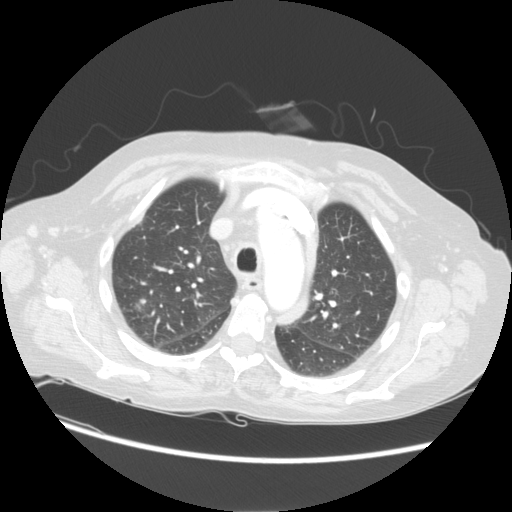
Axial slice 89 of 113 of a chest CT (slice 1 is the lowest), reconstructed with the STANDARD kernel at 120 kVp; 2.50 mm slice thickness and 380 mm image width.
Two pulmonary nodules on this slice, listed from the image's left to its right. (1) Pulmonary nodule, outlined by all four readers, two of them on this slice. Box on this slice left=130, top=298, right=147, bottom=312, the union of the readers' outlines on this slice; median longest diameter on this slice 10.8 mm (readers' outlines 8.0–13.6 mm). Median ratings and the readers' spread, for the whole nodule: texture 5/5 (solid), all four readers agreeing; median margin 4/5 (readers ranged 2/5 to 5/5 (circumscribed)); median sphericity 4.5/5 (readers ranged 3/5 (ovoid) to 5/5 (round)); calcification absent, all four readers agreeing; internal structure soft tissue, all four readers agreeing; subtlety 5/5 from all four readers; malignancy likelihood 5/5 at the median of four readers, spread 3–5. (2) Pulmonary nodule at left=133, top=213, right=145, bottom=227 (box = the one reader's outline on this slice), outlined by three of the four readers, one of them on this slice; longest diameter on this slice 13.7 mm. Ratings across the readers, for the whole nodule: texture 5/5 (solid), all three readers agreeing; margin 5/5 (circumscribed) from all three readers; sphericity from 3/5 (ovoid) to 5/5 (round) across the three readers; calcification absent from all three readers; internal structure soft tissue from all three readers; subtlety rated between 3 and 5 out of 5 by the three readers; malignancy likelihood from 2/5 to 5/5 across the three readers. Scale key (1–5): texture non-solid→solid, margin indistinct→circumscribed, sphericity linear→round, subtlety extremely subtle→obvious, malignancy likelihood highly unlikely→highly suspicious of cancer. Box edges are in pixels from the top-left corner of the image.